One axial slice (236 of 300, counting up from the lowest) of a chest CT acquired at 120 kVp with the C kernel; the image is 366 mm wide and the slice is 2.00 mm thick.
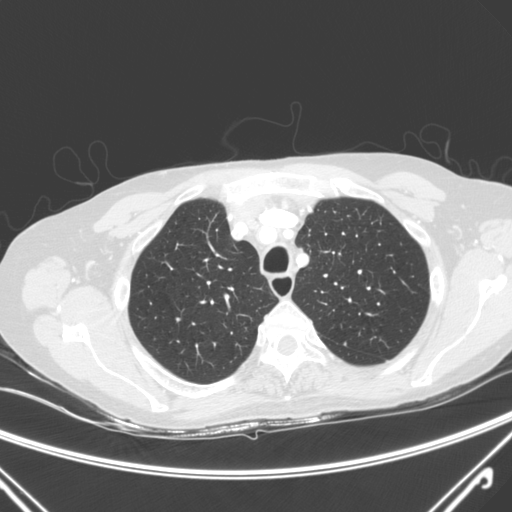
Pulmonary nodule outlined by two of the four readers; box left=343, top=342, right=346, bottom=346 (the union of the readers' outlines on this slice); median longest diameter on this slice 3.1 mm (readers' outlines 2.6–3.6 mm). Median ratings and the readers' spread, for the whole nodule: texture 5/5 (solid) from both readers; margin 5/5 (circumscribed) from both readers; median sphericity 3.5/5 (readers ranged 3/5 (ovoid) to 4/5); calcification absent, both readers agreeing; internal structure soft tissue, both readers agreeing; subtlety 4/5 at the median of two readers, spread 3–5; malignancy likelihood 2/5 from both readers. Scale key (1–5): texture non-solid→solid, margin indistinct→circumscribed, sphericity linear→round, subtlety extremely subtle→obvious, malignancy likelihood highly unlikely→highly suspicious of cancer. Box edges are in pixels from the top-left corner of the image.